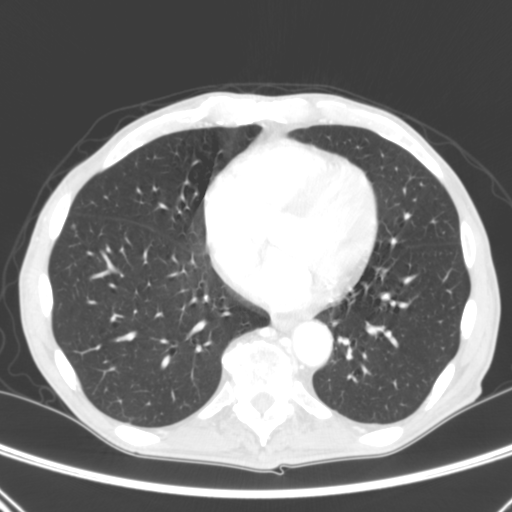
Chest CT, axial plane, 120 kVp, kernel B. Slice 104/290 from the bottom of the scan; thickness 2.00 mm; image width 327 mm.
Pulmonary nodule, outlined by two of the four readers. Box on this slice left=71, top=224, right=76, bottom=229, the union of the readers' outlines on this slice; longest diameter on this slice 3.9 mm on average over the two outlines (3.7–4.1 mm). Ratings, by the readers' most common answer with dissent counted, for the whole nodule: texture 5/5 (solid), both readers agreeing; margin split among the readers: 4/5 (one), 5/5 (circumscribed) (one); sphericity 5/5 (round), both readers agreeing; calcification absent from both readers; internal structure soft tissue, both readers agreeing; subtlety split among the readers: 3/5 (one), 5/5 (one); malignancy likelihood split among the readers: 1/5 (one), 3/5 (one). Scale key (1–5): texture non-solid→solid, margin indistinct→circumscribed, sphericity linear→round, subtlety extremely subtle→obvious, malignancy likelihood highly unlikely→highly suspicious of cancer. Box edges are in pixels from the top-left corner of the image.